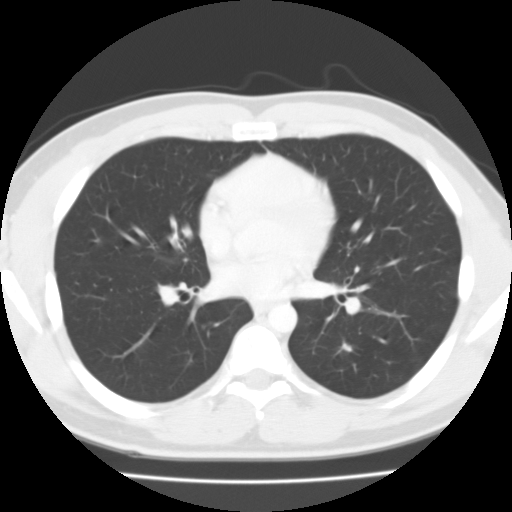
Chest CT, axial plane, 135 kVp, kernel FC01. Slice 58/122 from the bottom of the scan; thickness 3.00 mm; image width 333 mm.
Pulmonary nodule outlined by all four readers; box left=342, top=344, right=351, bottom=351 (the union of the readers' outlines on this slice); longest diameter on this slice 5.4 mm on average over the four outlines (2.3–6.5 mm). The readers' prevailing ratings and who disagreed, for the whole nodule: most readers (three of four) put texture at 5/5 (solid), others 4/5 (one); margin 4/5 by two of four readers; the rest gave 3/5 (one), 5/5 (circumscribed) (one); sphericity 3/5 (ovoid) by two of four readers; the rest gave 2/5 (one), 4/5 (one); calcification absent from all four readers; internal structure soft tissue from all four readers; subtlety split among the readers: 3/5 (two), 4/5 (two); malignancy likelihood split among the readers: 1/5 (one), 2/5 (one), 3/5 (one), 5/5 (one). Scale key (1–5): texture non-solid→solid, margin indistinct→circumscribed, sphericity linear→round, subtlety extremely subtle→obvious, malignancy likelihood highly unlikely→highly suspicious of cancer. Box edges are in pixels from the top-left corner of the image.